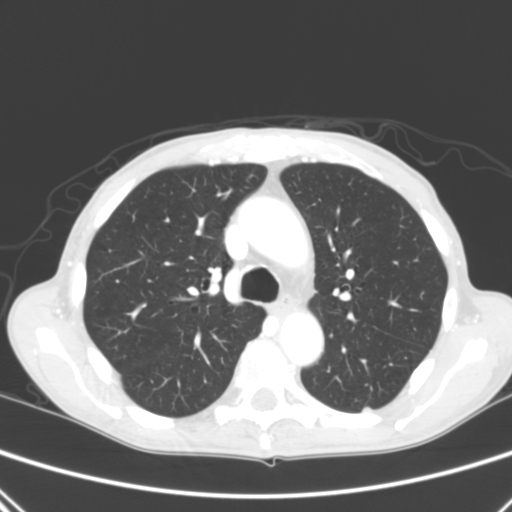
One axial slice (197 of 290, counting up from the lowest) of a chest CT acquired at 120 kVp with the B kernel; the image is 327 mm wide and the slice is 2.00 mm thick.
Pulmonary nodule at left=363, top=409, right=371, bottom=413 (box = that reader's outline on this slice), outlined by one of the four readers; longest diameter on this slice 5.5 mm. That reader's ratings, for the whole nodule: texture 5/5 (solid); margin 5/5 (circumscribed); sphericity 5/5 (round); calcification absent; internal structure soft tissue; subtlety 5/5; malignancy likelihood 3/5. Scale key (1–5): texture non-solid→solid, margin indistinct→circumscribed, sphericity linear→round, subtlety extremely subtle→obvious, malignancy likelihood highly unlikely→highly suspicious of cancer. Box edges are in pixels from the top-left corner of the image.